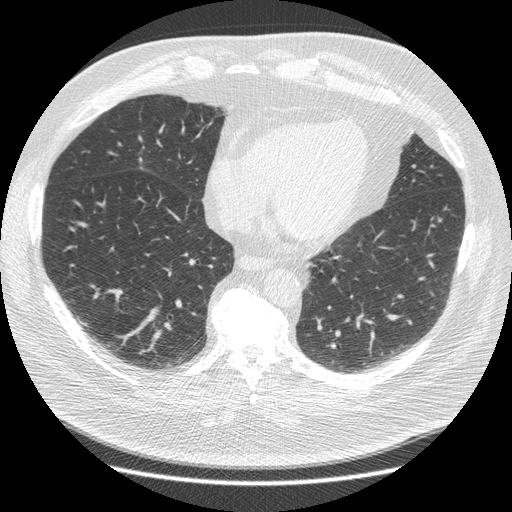
One axial slice (142 of 426, counting up from the lowest) of a chest CT acquired at 120 kVp with the STANDARD kernel; the image is 380 mm wide and the slice is 1.25 mm thick.
Pulmonary nodule, outlined by all four readers, three of them on this slice. Box on this slice left=138, top=157, right=143, bottom=163, the union of the readers' outlines on this slice; longest diameter on this slice 4.2 mm on average over the three outlines (3.7–4.7 mm). The readers' prevailing ratings and who disagreed, for the whole nodule: texture 5/5 (solid) from all four readers; margin 5/5 (circumscribed), all four readers agreeing; sphericity split among the readers: 4/5 (two), 5/5 (round) (two); calcification solid calcification, all four readers agreeing; internal structure soft tissue from all four readers; subtlety 5/5, all four readers agreeing; malignancy likelihood 1/5 from all four readers. Scale key (1–5): texture non-solid→solid, margin indistinct→circumscribed, sphericity linear→round, subtlety extremely subtle→obvious, malignancy likelihood highly unlikely→highly suspicious of cancer. Box edges are in pixels from the top-left corner of the image.